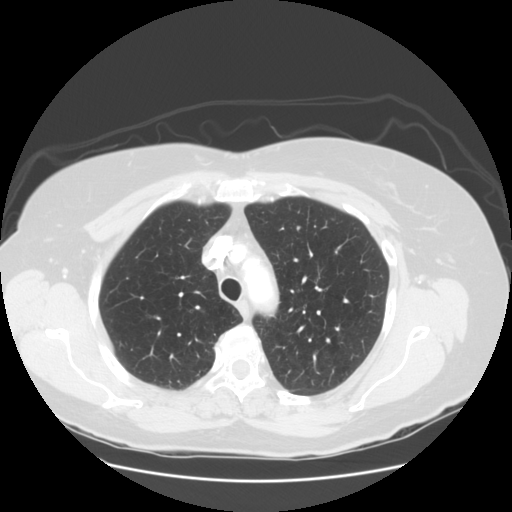
Axial chest CT slice 101 of 128 (counted from the lowest slice); 2.50 mm thick, image width 380 mm. No nodule of 3 mm or larger was outlined by any of the four readers on this slice.
Scan settings: 120 kVp, STANDARD reconstruction kernel.